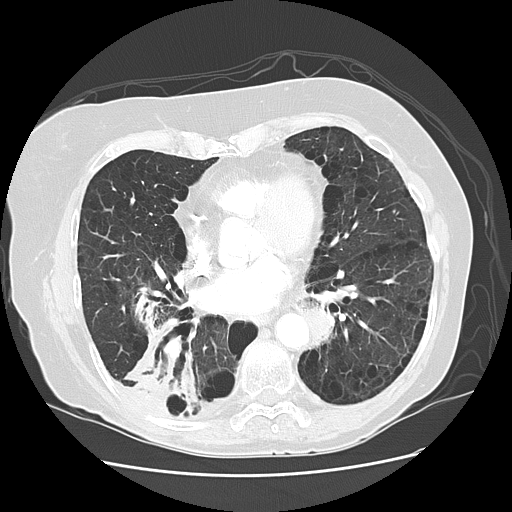
This is axial slice 56 of 125 (slice 1 is the lowest) of a chest CT; the image is 360 mm wide and the slice is 2.50 mm thick. Pulmonary nodule at left=297, top=310, right=330, bottom=340 (box = that reader's outline on this slice), outlined by one of the four readers; longest diameter on this slice 26.2 mm. Ratings by that reader, for the whole nodule: texture 5/5 (solid); margin 5/5 (circumscribed); sphericity 5/5 (round); calcification absent; internal structure soft tissue; subtlety 3/5; malignancy likelihood 2/5. Scale key (1–5): texture non-solid→solid, margin indistinct→circumscribed, sphericity linear→round, subtlety extremely subtle→obvious, malignancy likelihood highly unlikely→highly suspicious of cancer. Box edges are in pixels from the top-left corner of the image.
Tube voltage 120 kVp; convolution kernel LUNG.